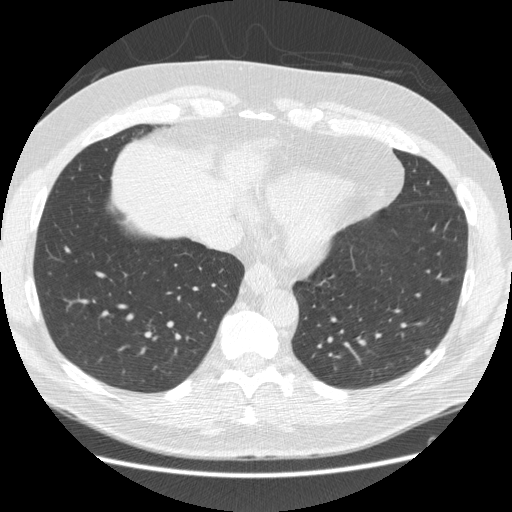
Slice 187/538 of a chest CT, counting up from the lowest; image width 380 mm, slice thickness 1.25 mm. Pulmonary nodule at left=423, top=347, right=432, bottom=356 (box = the union of the readers' outlines on this slice), outlined by three of the four readers; longest diameter on this slice 5.8 mm on average over the three outlines (4.2–7.9 mm). Ratings, by the readers' most common answer with dissent counted, for the whole nodule: texture 5/5 (solid) by two of three readers; the rest gave 4/5 (one); margin split among the readers: 1/5 (indistinct) (one), 4/5 (one), 5/5 (circumscribed) (one); sphericity split among the readers: 3/5 (ovoid) (one), 4/5 (one), 5/5 (round) (one); calcification absent from all three readers; internal structure soft tissue from all three readers; subtlety split among the readers: 2/5 (one), 3/5 (one), 5/5 (one); malignancy likelihood split among the readers: 2/5 (one), 3/5 (one), 4/5 (one). Scale key (1–5): texture non-solid→solid, margin indistinct→circumscribed, sphericity linear→round, subtlety extremely subtle→obvious, malignancy likelihood highly unlikely→highly suspicious of cancer. Box edges are in pixels from the top-left corner of the image.
Acquired at 120 kVp and reconstructed with the STANDARD kernel.